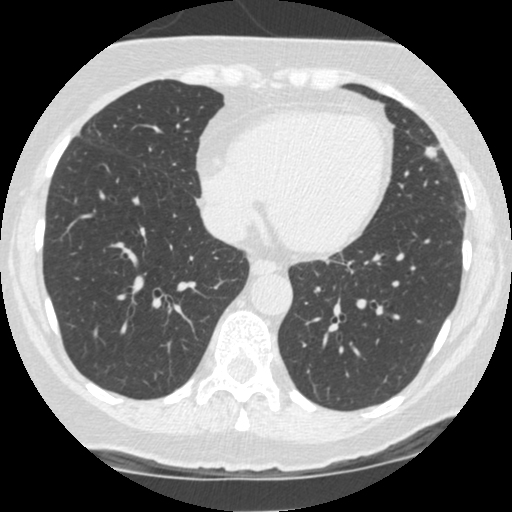
Axial chest CT slice 156 of 481 (counted from the lowest slice); 1.25 mm thick, image width 300 mm. Pulmonary nodule at left=424, top=146, right=439, bottom=159 (box = the union of the readers' outlines on this slice), outlined by all four readers; longest diameter on this slice 8.6 mm on average over the four outlines (8.0–9.3 mm). Ratings, by the readers' most common answer with dissent counted, for the whole nodule: texture 5/5 (solid), all four readers agreeing; most readers (three of four) put margin at 5/5 (circumscribed), others 4/5 (one); most readers (three of four) put sphericity at 4/5, others 5/5 (round) (one); calcification absent from all four readers; internal structure soft tissue, all four readers agreeing; most readers (three of four) put subtlety at 5/5, others 4/5 (one); malignancy likelihood split among the readers: 2/5 (one), 3/5 (one), 4/5 (one), 5/5 (one). Scale key (1–5): texture non-solid→solid, margin indistinct→circumscribed, sphericity linear→round, subtlety extremely subtle→obvious, malignancy likelihood highly unlikely→highly suspicious of cancer. Box edges are in pixels from the top-left corner of the image.
Acquired at 120 kVp and reconstructed with the STANDARD kernel.